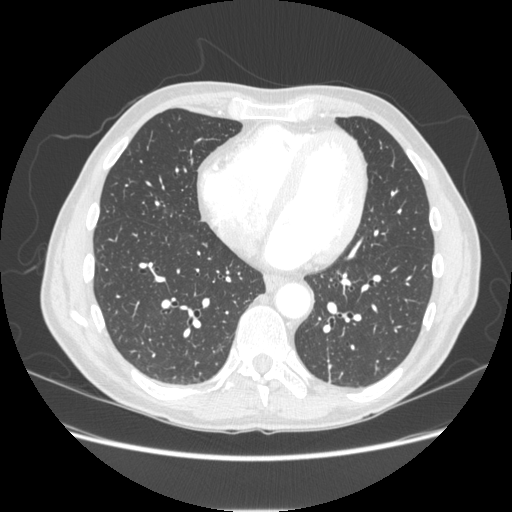
Axial slice 90 of 253 of a chest CT (slice 1 is the lowest), reconstructed with the STANDARD kernel at 120 kVp; 1.25 mm slice thickness and 380 mm image width.
Two pulmonary nodules are outlined on this slice; from the image's left to its right: (1) Pulmonary nodule, outlined by all four readers. Box on this slice left=215, top=362, right=219, bottom=365, the union of the readers' outlines on this slice; median longest diameter on this slice 2.7 mm (readers' outlines 1.7–3.3 mm). Median ratings and the readers' spread, for the whole nodule: texture 5/5 (solid) from all four readers; median margin 5/5 (circumscribed) (readers ranged 4/5 to 5/5 (circumscribed)); sphericity 4.5/5 at the median of four readers, spread 4/5 to 5/5 (round); calcification absent, all four readers agreeing; internal structure soft tissue, all four readers agreeing; median subtlety 3.5/5 (readers ranged 3–4); median malignancy likelihood 2.5/5 (readers ranged 2–4). (2) Pulmonary nodule outlined by one of the four readers; box left=342, top=313, right=347, bottom=317 (that reader's outline on this slice); longest diameter on this slice 4.8 mm. That reader's ratings, for the whole nodule: texture 5/5 (solid); margin 5/5 (circumscribed); sphericity 4/5; calcification absent; internal structure soft tissue; subtlety 1/5; malignancy likelihood 2/5. Scale key (1–5): texture non-solid→solid, margin indistinct→circumscribed, sphericity linear→round, subtlety extremely subtle→obvious, malignancy likelihood highly unlikely→highly suspicious of cancer. Box edges are in pixels from the top-left corner of the image.